One axial slice (181 of 238, counting up from the lowest) of a chest CT acquired at 120 kVp with the BONE kernel; the image is 360 mm wide and the slice is 1.25 mm thick.
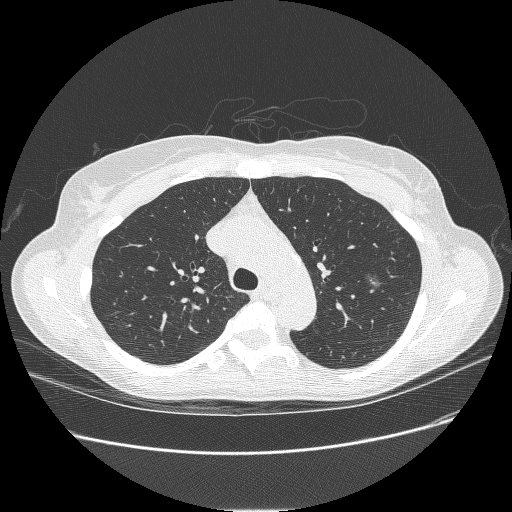
Pulmonary nodule, outlined by all four readers. Box on this slice left=363, top=272, right=382, bottom=291, the union of the readers' outlines on this slice; median longest diameter on this slice 13.0 mm (readers' outlines 11.3–14.8 mm). Ratings, median across the readers with their spread, for the whole nodule: median texture 1/5 (non-solid) (readers ranged 1/5 (non-solid) to 3/5 (part-solid)); median margin 1/5 (indistinct) (readers ranged 1/5 (indistinct) to 5/5 (circumscribed)); sphericity 4/5 at the median of four readers, spread 3/5 (ovoid) to 4/5; calcification absent, all four readers agreeing; internal structure soft tissue from all four readers; subtlety 4/5 at the median of four readers, spread 3–5; median malignancy likelihood 3.5/5 (readers ranged 2–4). Scale key (1–5): texture non-solid→solid, margin indistinct→circumscribed, sphericity linear→round, subtlety extremely subtle→obvious, malignancy likelihood highly unlikely→highly suspicious of cancer. Box edges are in pixels from the top-left corner of the image.